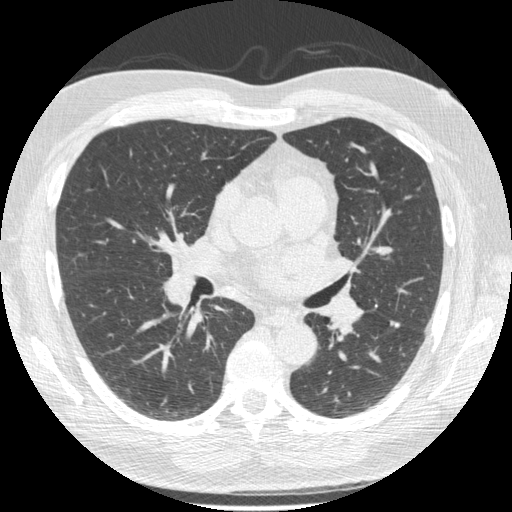
This is axial slice 307 of 557 (slice 1 is the lowest) of a chest CT; the image is 360 mm wide and the slice is 1.25 mm thick. Pulmonary nodule outlined by all four readers; box left=390, top=320, right=401, bottom=330 (the union of the readers' outlines on this slice); longest diameter on this slice 3.1–9.2 mm across the four outlines. The readers' ratings, as ranges where they differ, for the whole nodule: texture 5/5 (solid) from all four readers; margin from 4/5 to 5/5 (circumscribed) across the four readers; sphericity from 2/5 to 5/5 (round) across the four readers; calcification split among the readers: non-central calcification (two), solid calcification (two); internal structure soft tissue, all four readers agreeing; subtlety rated between 3 and 5 out of 5 by the four readers; malignancy likelihood 1–2/5 (the readers disagree). Scale key (1–5): texture non-solid→solid, margin indistinct→circumscribed, sphericity linear→round, subtlety extremely subtle→obvious, malignancy likelihood highly unlikely→highly suspicious of cancer. Box edges are in pixels from the top-left corner of the image.
Tube voltage 120 kVp; convolution kernel STANDARD.